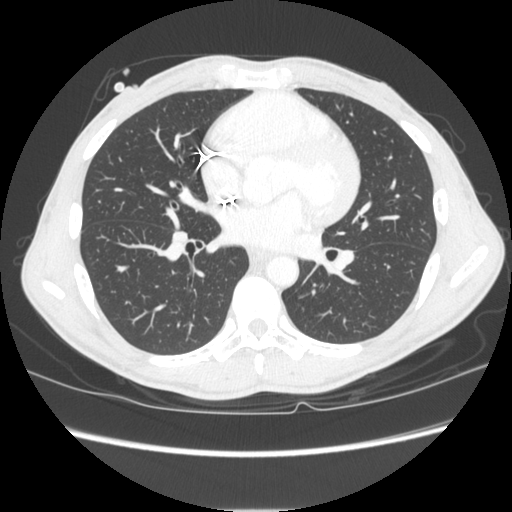
One axial slice (131 of 261, counting up from the lowest) of a chest CT acquired at 120 kVp with the STANDARD kernel; the image is 350 mm wide and the slice is 1.25 mm thick.
None of the four readers outlined a nodule of 3 mm or more on this slice.